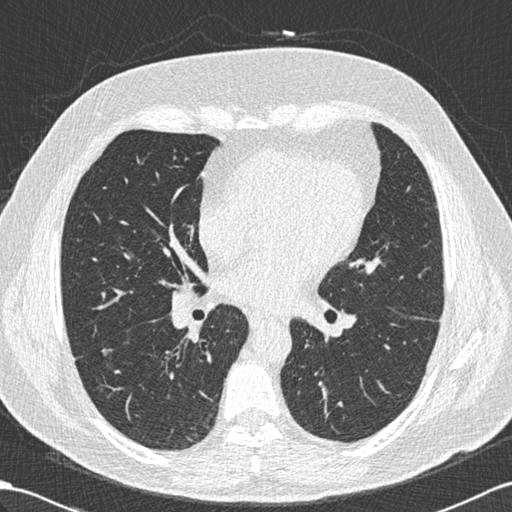
One axial slice (301 of 636, counting up from the lowest) of a chest CT acquired at 120 kVp with the B30f kernel; the image is 353 mm wide and the slice is 0.60 mm thick.
Pulmonary nodule at left=100, top=347, right=114, bottom=357 (box = the union of the readers' outlines on this slice), outlined by all four readers; median longest diameter on this slice 7.8 mm (readers' outlines 5.9–9.8 mm). Ratings, median across the readers with their spread, for the whole nodule: median texture 5/5 (solid) (readers ranged 4/5 to 5/5 (solid)); margin 4/5 at the median of four readers, spread 3/5 to 5/5 (circumscribed); sphericity 3/5 (ovoid) from all four readers; calcification absent, all four readers agreeing; internal structure soft tissue from all four readers; subtlety 4/5 at the median of four readers, spread 3–5; malignancy likelihood 3/5, all four readers agreeing. Scale key (1–5): texture non-solid→solid, margin indistinct→circumscribed, sphericity linear→round, subtlety extremely subtle→obvious, malignancy likelihood highly unlikely→highly suspicious of cancer. Box edges are in pixels from the top-left corner of the image.